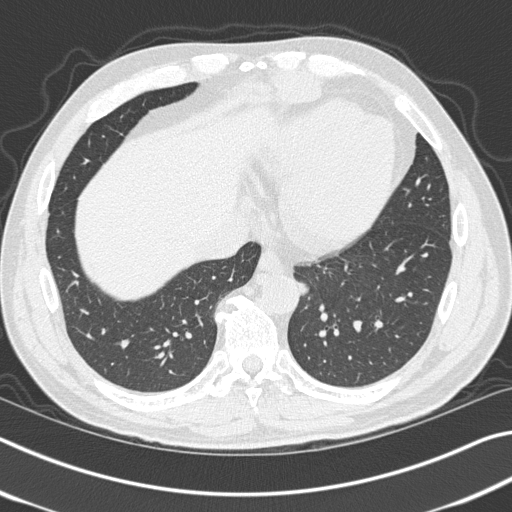
Axial slice 125 of 327 of a chest CT (slice 1 is the lowest), reconstructed with the B45f kernel at 120 kVp; 1.00 mm slice thickness and 340 mm image width.
Pulmonary nodule, outlined by three of the four readers. Box on this slice left=296, top=281, right=310, bottom=297, the union of the readers' outlines on this slice; longest diameter on this slice 10.3 mm on average over the three outlines (9.5–11.3 mm). The readers' prevailing ratings and who disagreed, for the whole nodule: texture 5/5 (solid) from all three readers; most readers (two of three) put margin at 5/5 (circumscribed), others 4/5 (one); sphericity split among the readers: 3/5 (ovoid) (one), 4/5 (one), 5/5 (round) (one); calcification absent from all three readers; internal structure soft tissue, all three readers agreeing; subtlety split among the readers: 1/5 (one), 3/5 (one), 4/5 (one); most readers (two of three) put malignancy likelihood at 4/5, others 2/5 (one). Scale key (1–5): texture non-solid→solid, margin indistinct→circumscribed, sphericity linear→round, subtlety extremely subtle→obvious, malignancy likelihood highly unlikely→highly suspicious of cancer. Box edges are in pixels from the top-left corner of the image.